Axial chest CT slice 275 of 529 (counted from the lowest slice); tube voltage 120 kVp, convolution kernel B30f; slices 0.75 mm thick, image width 360 mm.
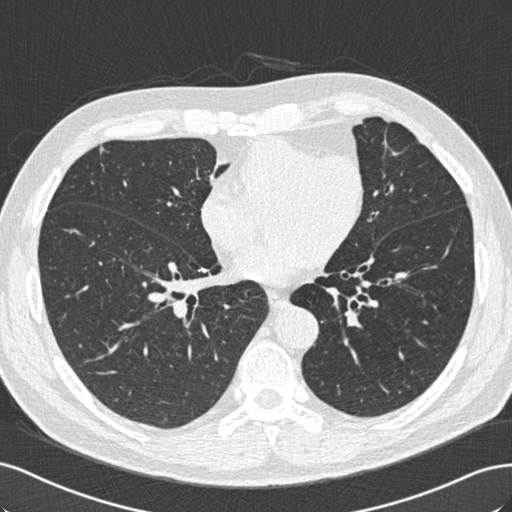
Pulmonary nodule outlined by one of the four readers; box left=99, top=146, right=105, bottom=153 (that reader's outline on this slice); longest diameter on this slice 5.1 mm. That reader's ratings, for the whole nodule: texture 5/5 (solid); margin 3/5; sphericity 3/5 (ovoid); calcification absent; internal structure soft tissue; subtlety 3/5; malignancy likelihood 2/5. Scale key (1–5): texture non-solid→solid, margin indistinct→circumscribed, sphericity linear→round, subtlety extremely subtle→obvious, malignancy likelihood highly unlikely→highly suspicious of cancer. Box edges are in pixels from the top-left corner of the image.